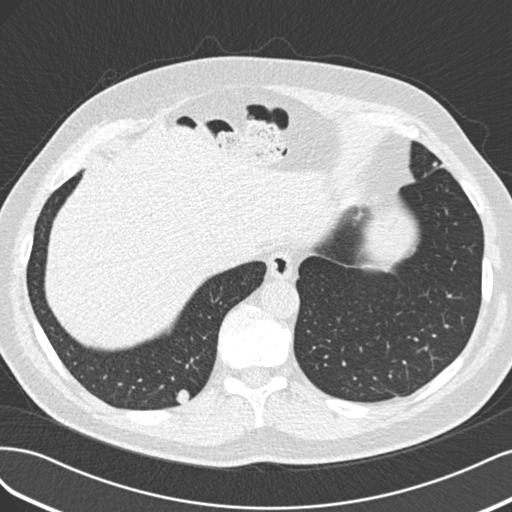
Axial slice 48 of 193 of a chest CT (slice 1 is the lowest), reconstructed with the B30f kernel at 120 kVp; 2.00 mm slice thickness and 360 mm image width.
Pulmonary nodule at left=175, top=389, right=190, bottom=404 (box = the union of the readers' outlines on this slice), outlined by three of the four readers; longest diameter on this slice 10.8 mm on average over the three outlines (10.1–11.4 mm). Ratings, by the readers' most common answer with dissent counted, for the whole nodule: most readers (two of three) put texture at 5/5 (solid), others 4/5 (one); margin 5/5 (circumscribed) by two of three readers; the rest gave 3/5 (one); sphericity 4/5 by two of three readers; the rest gave 5/5 (round) (one); calcification absent, all three readers agreeing; internal structure soft tissue from all three readers; subtlety 5/5 by two of three readers; the rest gave 4/5 (one); most readers (two of three) put malignancy likelihood at 3/5, others 5/5 (one). Scale key (1–5): texture non-solid→solid, margin indistinct→circumscribed, sphericity linear→round, subtlety extremely subtle→obvious, malignancy likelihood highly unlikely→highly suspicious of cancer. Box edges are in pixels from the top-left corner of the image.